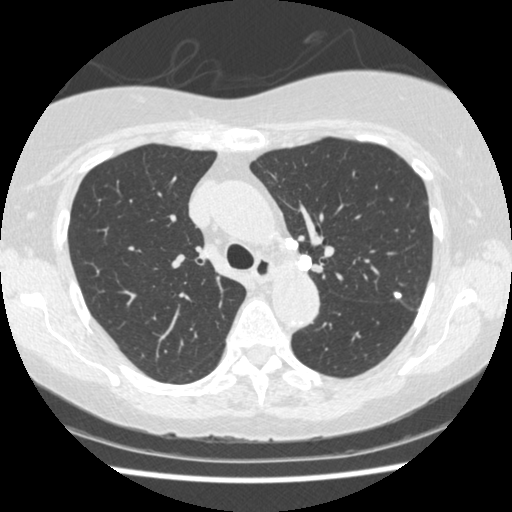
One axial slice (302 of 458, counting up from the lowest) of a chest CT acquired at 120 kVp with the STANDARD kernel; the image is 320 mm wide and the slice is 1.25 mm thick.
Three pulmonary nodules on this slice, listed from the image's left to its right. (1) Pulmonary nodule outlined by one of the four readers; box left=285, top=237, right=299, bottom=251 (that reader's outline on this slice); longest diameter on this slice 10.3 mm. Ratings by that reader, for the whole nodule: texture 5/5 (solid); margin 5/5 (circumscribed); sphericity 4/5; calcification solid calcification; internal structure soft tissue; subtlety 4/5; malignancy likelihood 1/5. (2) Pulmonary nodule, outlined by one of the four readers. Box on this slice left=298, top=255, right=312, bottom=271, that reader's outline on this slice; longest diameter on this slice 10.7 mm. That reader's ratings, for the whole nodule: texture 5/5 (solid); margin 5/5 (circumscribed); sphericity 5/5 (round); calcification solid calcification; internal structure soft tissue; subtlety 4/5; malignancy likelihood 1/5. (3) Pulmonary nodule, outlined by all four readers. Box on this slice left=394, top=292, right=402, bottom=299, the union of the readers' outlines on this slice; median longest diameter on this slice 5.8 mm (readers' outlines 4.0–6.2 mm). Ratings, median across the readers with their spread, for the whole nodule: median texture 5/5 (solid) (readers ranged 4/5 to 5/5 (solid)); median margin 5/5 (circumscribed) (readers ranged 4/5 to 5/5 (circumscribed)); median sphericity 3.5/5 (readers ranged 3/5 (ovoid) to 4/5); calcification: solid calcification (two), central calcification (one), absent (one); internal structure soft tissue from all four readers; median subtlety 4.5/5 (readers ranged 4–5); malignancy likelihood 1/5 at the median of four readers, spread 1–3. Scale key (1–5): texture non-solid→solid, margin indistinct→circumscribed, sphericity linear→round, subtlety extremely subtle→obvious, malignancy likelihood highly unlikely→highly suspicious of cancer. Box edges are in pixels from the top-left corner of the image.